Axial slice 499 of 730 of a chest CT (slice 1 is the lowest), reconstructed with the B30f kernel at 120 kVp; 0.60 mm slice thickness and 374 mm image width.
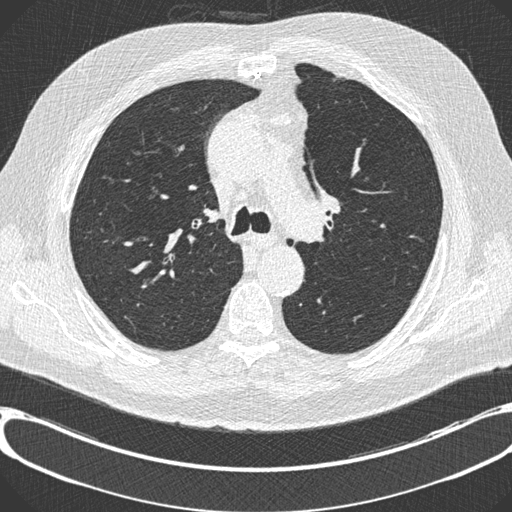
No nodule of 3 mm or larger was outlined by any of the four readers on this slice.